Chest CT, axial plane, 120 kVp, kernel STANDARD. Slice 112/206 from the bottom of the scan; thickness 1.25 mm; image width 460 mm.
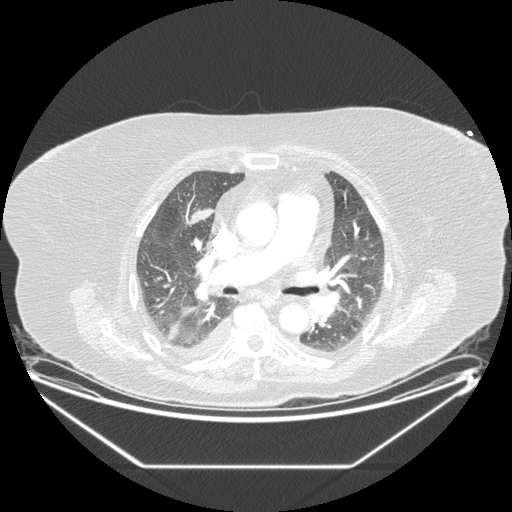
Pulmonary nodule, outlined by three of the four readers. Box on this slice left=190, top=207, right=214, bottom=224, the union of the readers' outlines on this slice; longest diameter on this slice 23.4 mm on average over the three outlines (22.5–24.2 mm). The readers' prevailing ratings and who disagreed, for the whole nodule: most readers (two of three) put texture at 5/5 (solid), others 1/5 (non-solid) (one); margin 4/5, all three readers agreeing; sphericity 3/5 (ovoid) by two of three readers; the rest gave 2/5 (one); calcification absent from all three readers; internal structure soft tissue from all three readers; subtlety 5/5 by two of three readers; the rest gave 4/5 (one); most readers (two of three) put malignancy likelihood at 5/5, others 3/5 (one). Scale key (1–5): texture non-solid→solid, margin indistinct→circumscribed, sphericity linear→round, subtlety extremely subtle→obvious, malignancy likelihood highly unlikely→highly suspicious of cancer. Box edges are in pixels from the top-left corner of the image.